Axial chest CT slice 65 of 280 (counted from the lowest slice); tube voltage 140 kVp, convolution kernel D; slices 1.00 mm thick, image width 410 mm.
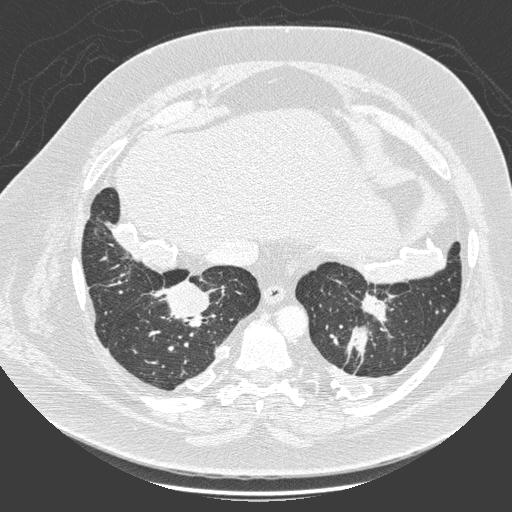
Pulmonary nodule at left=168, top=285, right=211, bottom=320 (box = that reader's outline on this slice), outlined by one of the four readers; longest diameter on this slice 36.7 mm. Ratings by that reader, for the whole nodule: texture 5/5 (solid); margin 4/5; sphericity 5/5 (round); calcification non-central calcification; internal structure soft tissue; subtlety 5/5; malignancy likelihood 5/5. Scale key (1–5): texture non-solid→solid, margin indistinct→circumscribed, sphericity linear→round, subtlety extremely subtle→obvious, malignancy likelihood highly unlikely→highly suspicious of cancer. Box edges are in pixels from the top-left corner of the image.